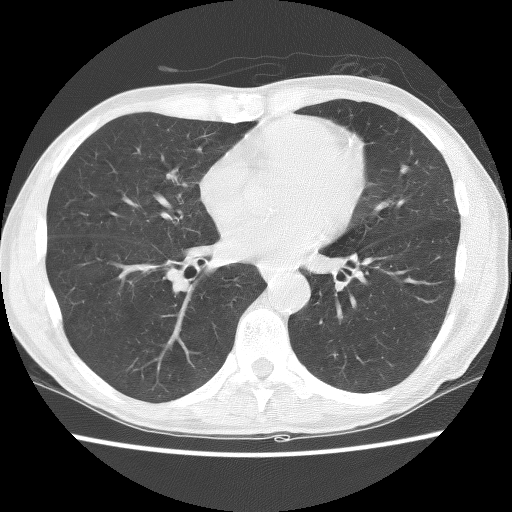
Axial chest CT slice 59 of 128 (counted from the lowest slice); tube voltage 140 kVp, convolution kernel BONE; slices 2.50 mm thick, image width 313 mm.
Pulmonary nodule at left=401, top=166, right=409, bottom=175 (box = that reader's outline on this slice), outlined by one of the four readers; longest diameter on this slice 6.5 mm. Ratings by that reader, for the whole nodule: texture 2/5; margin 2/5; sphericity 2/5; calcification absent; internal structure soft tissue; subtlety 2/5; malignancy likelihood 3/5. Scale key (1–5): texture non-solid→solid, margin indistinct→circumscribed, sphericity linear→round, subtlety extremely subtle→obvious, malignancy likelihood highly unlikely→highly suspicious of cancer. Box edges are in pixels from the top-left corner of the image.